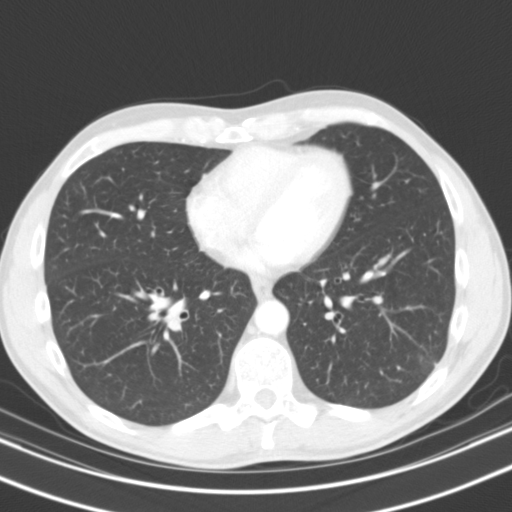
Axial chest CT slice 48 of 119 (counted from the lowest slice); 3.00 mm thick, image width 333 mm. Pulmonary nodule outlined by all four readers, one of them on this slice; box left=420, top=355, right=423, bottom=360 (the one reader's outline on this slice); longest diameter on this slice 3.5 mm. Ratings, by the readers' most common answer with dissent counted, for the whole nodule: most readers (three of four) put texture at 5/5 (solid), others 4/5 (one); margin 3/5 by two of four readers; the rest gave 4/5 (one), 5/5 (circumscribed) (one); sphericity 3/5 (ovoid) by two of four readers; the rest gave 1/5 (linear) (one), 5/5 (round) (one); calcification absent from all four readers; internal structure soft tissue, all four readers agreeing; subtlety split among the readers: 3/5 (two), 4/5 (two); malignancy likelihood split among the readers: 2/5 (two), 3/5 (two). Scale key (1–5): texture non-solid→solid, margin indistinct→circumscribed, sphericity linear→round, subtlety extremely subtle→obvious, malignancy likelihood highly unlikely→highly suspicious of cancer. Box edges are in pixels from the top-left corner of the image.
Scan settings: 130 kVp, B31s reconstruction kernel.